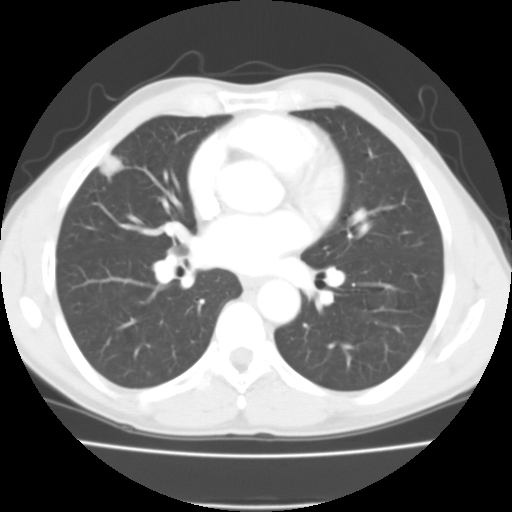
This is axial slice 54 of 104 (slice 1 is the lowest) of a chest CT; the image is 318 mm wide and the slice is 3.00 mm thick. Pulmonary nodule outlined by all four readers; box left=97, top=153, right=124, bottom=179 (the union of the readers' outlines on this slice); longest diameter on this slice 15.9 mm on average over the four outlines (15.4–16.3 mm). The readers' prevailing ratings and who disagreed, for the whole nodule: texture 5/5 (solid) by three of four readers; the rest gave 4/5 (one); margin split among the readers: 4/5 (two), 5/5 (circumscribed) (two); sphericity 4/5 by three of four readers; the rest gave 5/5 (round) (one); calcification absent from all four readers; internal structure soft tissue, all four readers agreeing; subtlety 5/5 from all four readers; malignancy likelihood 3/5, all four readers agreeing. Scale key (1–5): texture non-solid→solid, margin indistinct→circumscribed, sphericity linear→round, subtlety extremely subtle→obvious, malignancy likelihood highly unlikely→highly suspicious of cancer. Box edges are in pixels from the top-left corner of the image.
Scan settings: 135 kVp, FC01 reconstruction kernel.